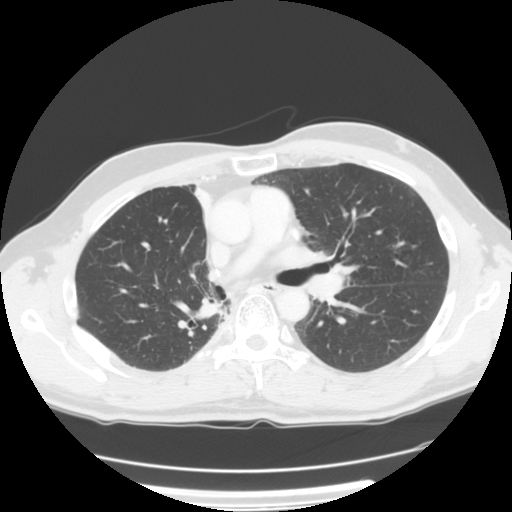
Axial chest CT slice 87 of 133 (counted from the lowest slice); 2.50 mm thick, image width 360 mm. No nodule of 3 mm or larger was outlined by any of the four readers on this slice.
Acquired at 120 kVp and reconstructed with the STANDARD kernel.